Axial slice 137 of 321 of a chest CT (slice 1 is the lowest), reconstructed with the D kernel at 120 kVp; 2.00 mm slice thickness and 285 mm image width.
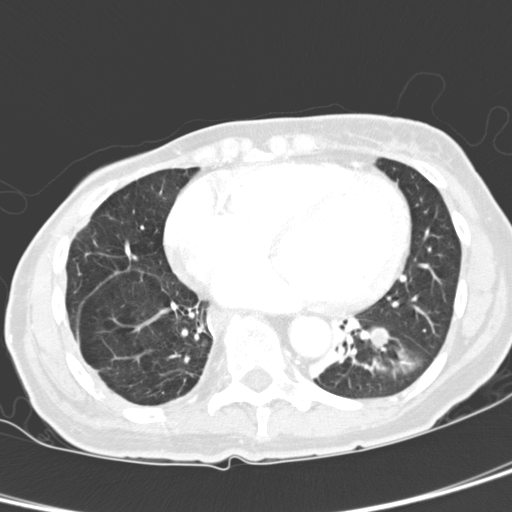
Pulmonary nodule outlined by all four readers; box left=368, top=327, right=389, bottom=349 (the union of the readers' outlines on this slice); median longest diameter on this slice 13.0 mm (readers' outlines 11.3–13.6 mm). Median ratings and the readers' spread, for the whole nodule: median texture 4.5/5 (readers ranged 4/5 to 5/5 (solid)); median margin 4.5/5 (readers ranged 3/5 to 5/5 (circumscribed)); median sphericity 5/5 (round) (readers ranged 4/5 to 5/5 (round)); calcification absent, all four readers agreeing; internal structure soft tissue from all four readers; subtlety 5/5 at the median of four readers, spread 4–5; median malignancy likelihood 4/5 (readers ranged 2–5). Scale key (1–5): texture non-solid→solid, margin indistinct→circumscribed, sphericity linear→round, subtlety extremely subtle→obvious, malignancy likelihood highly unlikely→highly suspicious of cancer. Box edges are in pixels from the top-left corner of the image.